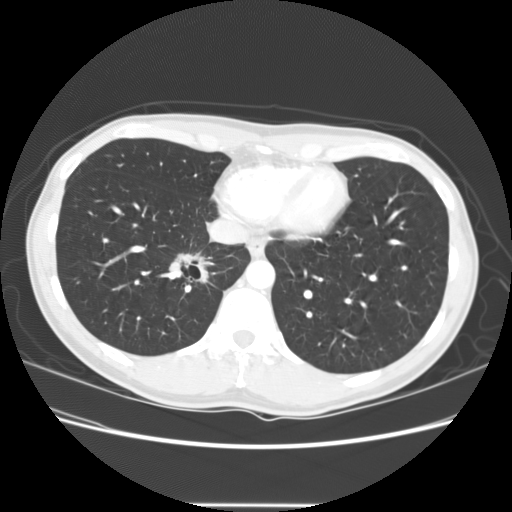
Chest CT, axial plane, 120 kVp, kernel STANDARD. Slice 44/141 from the bottom of the scan; thickness 2.50 mm; image width 360 mm.
Pulmonary nodule, outlined four times (the source holds one more outline, not used). Box on this slice left=166, top=252, right=215, bottom=283, the union of the readers' outlines on this slice; median longest diameter on this slice 31.5 mm (readers' outlines 28.7–33.1 mm). Median ratings and the readers' spread, for the whole nodule: texture 5/5 (solid), all four readers agreeing; median margin 3/5 (readers ranged 1/5 (indistinct) to 3/5); sphericity 3.5/5 at the median of four readers, spread 3/5 (ovoid) to 4/5; calcification absent, all four readers agreeing; internal structure split among the readers: air (two), soft tissue (two); subtlety 5/5 from all four readers; malignancy likelihood 5/5 from all four readers. Scale key (1–5): texture non-solid→solid, margin indistinct→circumscribed, sphericity linear→round, subtlety extremely subtle→obvious, malignancy likelihood highly unlikely→highly suspicious of cancer. Box edges are in pixels from the top-left corner of the image.